Chest CT, axial plane, 120 kVp, kernel B30f. Slice 68/193 from the bottom of the scan; thickness 2.00 mm; image width 280 mm.
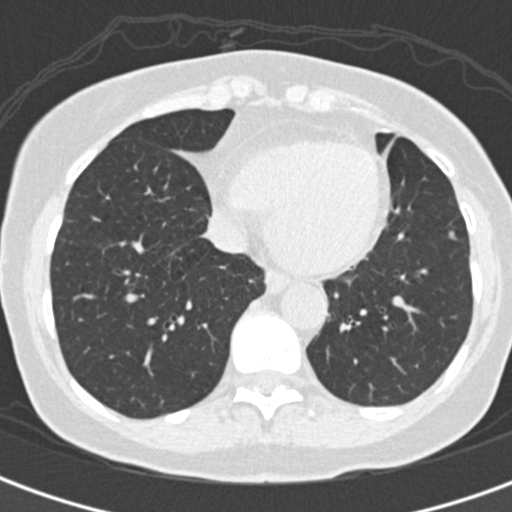
Pulmonary nodule at left=448, top=229, right=455, bottom=239 (box = the union of the readers' outlines on this slice), outlined by all four readers; longest diameter on this slice 4.4–6.1 mm across the four outlines. Ratings across the readers, for the whole nodule: texture from 4/5 to 5/5 (solid) across the four readers; margin from 4/5 to 5/5 (circumscribed) across the four readers; sphericity from 4/5 to 5/5 (round) across the four readers; calcification absent, all four readers agreeing; internal structure soft tissue, all four readers agreeing; subtlety from 3/5 to 4/5 across the four readers; malignancy likelihood 2–3/5 (the readers disagree). Scale key (1–5): texture non-solid→solid, margin indistinct→circumscribed, sphericity linear→round, subtlety extremely subtle→obvious, malignancy likelihood highly unlikely→highly suspicious of cancer. Box edges are in pixels from the top-left corner of the image.